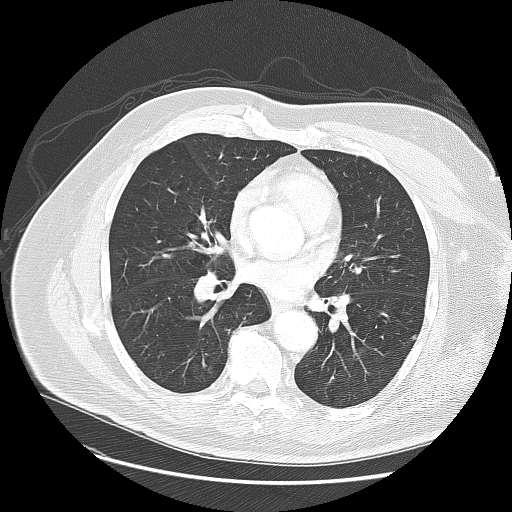
Chest CT, axial plane, 120 kVp, kernel LUNG. Slice 74/140 from the bottom of the scan; thickness 2.50 mm; image width 400 mm.
Pulmonary nodule outlined by three of the four readers; box left=412, top=335, right=417, bottom=340 (the union of the readers' outlines on this slice); median longest diameter on this slice 4.2 mm (readers' outlines 3.9–4.4 mm). Median ratings and the readers' spread, for the whole nodule: texture 5/5 (solid) from all three readers; margin 4/5 at the median of three readers, spread 4/5 to 5/5 (circumscribed); sphericity 3/5 (ovoid) at the median of three readers, spread 2/5 to 3/5 (ovoid); calcification: absent (two), central calcification (one); internal structure soft tissue from all three readers; median subtlety 4/5 (readers ranged 3–4); median malignancy likelihood 3/5 (readers ranged 2–4). Scale key (1–5): texture non-solid→solid, margin indistinct→circumscribed, sphericity linear→round, subtlety extremely subtle→obvious, malignancy likelihood highly unlikely→highly suspicious of cancer. Box edges are in pixels from the top-left corner of the image.